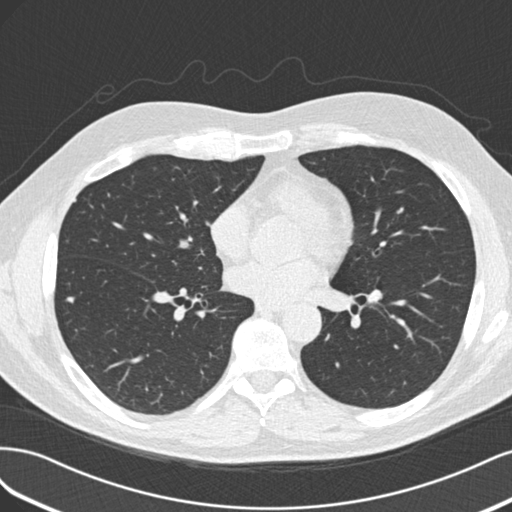
Axial slice 93 of 193 of a chest CT (slice 1 is the lowest), reconstructed with the B30f kernel at 120 kVp; 2.00 mm slice thickness and 360 mm image width.
Pulmonary nodule, outlined by three of the four readers. Box on this slice left=65, top=296, right=76, bottom=305, the union of the readers' outlines on this slice; the three outlines give a longest diameter on this slice between 6.7 and 7.5 mm. Ratings across the readers, for the whole nodule: texture from 4/5 to 5/5 (solid) across the three readers; margin from 4/5 to 5/5 (circumscribed) across the three readers; sphericity from 3/5 (ovoid) to 4/5 across the three readers; calcification absent, all three readers agreeing; internal structure soft tissue from all three readers; subtlety rated between 3 and 4 out of 5 by the three readers; malignancy likelihood 3/5 from all three readers. Scale key (1–5): texture non-solid→solid, margin indistinct→circumscribed, sphericity linear→round, subtlety extremely subtle→obvious, malignancy likelihood highly unlikely→highly suspicious of cancer. Box edges are in pixels from the top-left corner of the image.